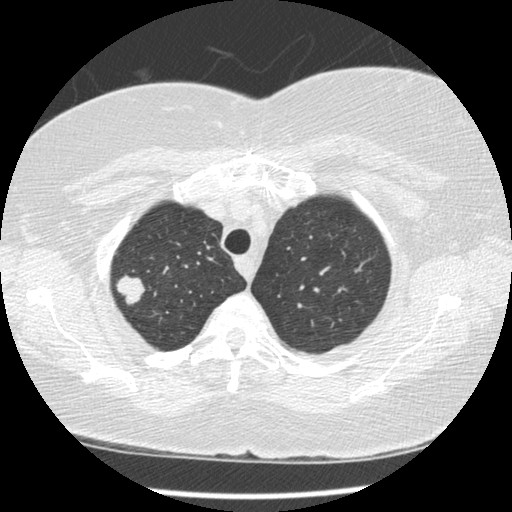
Axial slice 304 of 375 of a chest CT (slice 1 is the lowest), reconstructed with the STANDARD kernel at 120 kVp; 1.25 mm slice thickness and 320 mm image width.
Pulmonary nodule, outlined by all four readers. Box on this slice left=115, top=274, right=145, bottom=306, the union of the readers' outlines on this slice; longest diameter on this slice 19.0 mm on average over the four outlines (17.6–21.7 mm). Ratings, by the readers' most common answer with dissent counted, for the whole nodule: most readers (three of four) put texture at 5/5 (solid), others 4/5 (one); margin 4/5 by two of four readers; the rest gave 3/5 (one), 5/5 (circumscribed) (one); sphericity split among the readers: 2/5 (one), 3/5 (ovoid) (one), 4/5 (one), 5/5 (round) (one); calcification absent, all four readers agreeing; internal structure soft tissue, all four readers agreeing; subtlety 5/5, all four readers agreeing; most readers (three of four) put malignancy likelihood at 5/5, others 3/5 (one). Scale key (1–5): texture non-solid→solid, margin indistinct→circumscribed, sphericity linear→round, subtlety extremely subtle→obvious, malignancy likelihood highly unlikely→highly suspicious of cancer. Box edges are in pixels from the top-left corner of the image.